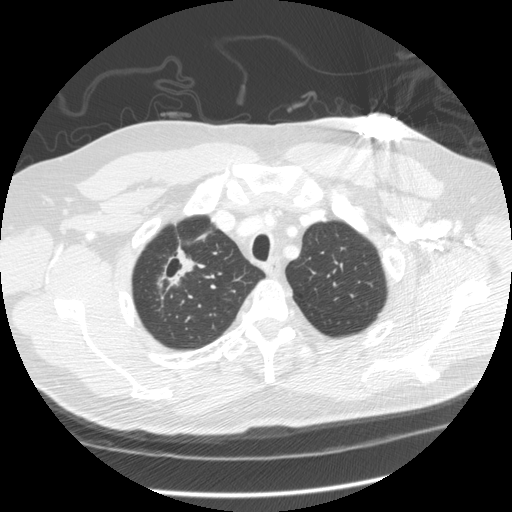
Axial chest CT slice 261 of 305 (counted from the lowest slice); tube voltage 120 kVp, convolution kernel STANDARD; slices 1.25 mm thick, image width 375 mm.
Pulmonary nodule at left=156, top=242, right=201, bottom=301 (box = the union of the readers' outlines on this slice), outlined by three of the four readers; longest diameter on this slice 27.9–45.4 mm across the three outlines. Ratings across the readers, for the whole nodule: texture from 3/5 (part-solid) to 5/5 (solid) across the three readers; margin from 1/5 (indistinct) to 4/5 across the three readers; sphericity from 2/5 to 3/5 (ovoid) across the three readers; calcification absent, all three readers agreeing; internal structure soft tissue, all three readers agreeing; subtlety 5/5 from all three readers; malignancy likelihood 5/5, all three readers agreeing. Scale key (1–5): texture non-solid→solid, margin indistinct→circumscribed, sphericity linear→round, subtlety extremely subtle→obvious, malignancy likelihood highly unlikely→highly suspicious of cancer. Box edges are in pixels from the top-left corner of the image.